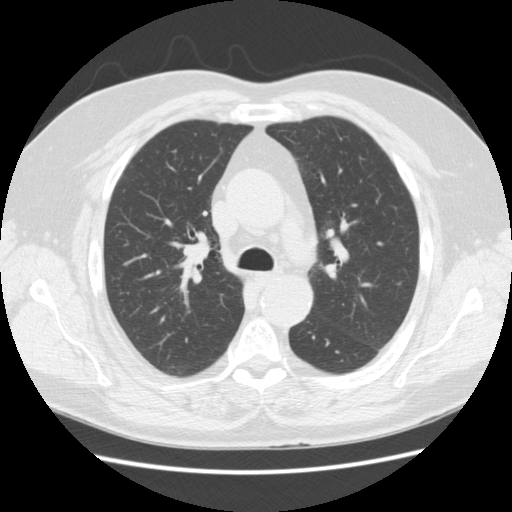
Axial chest CT slice 106 of 148 (counted from the lowest slice); 2.50 mm thick, image width 360 mm. The readers outlined no nodule of 3 mm or more on this slice.
Tube voltage 120 kVp; convolution kernel STANDARD.